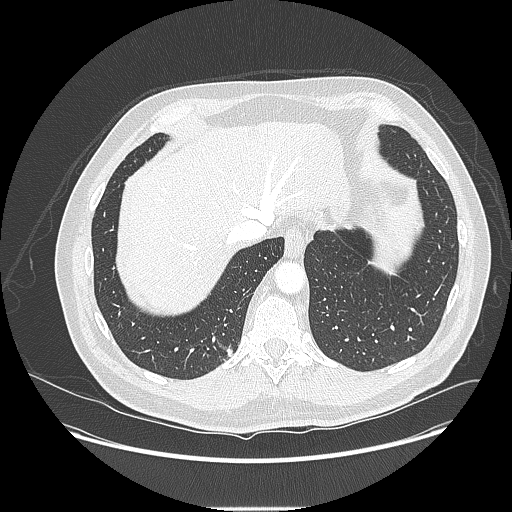
Slice 28/214 of a chest CT, counting up from the lowest; image width 420 mm, slice thickness 1.25 mm. Pulmonary nodule at left=343, top=223, right=352, bottom=229 (box = the one reader's outline on this slice), outlined by all four readers, one of them on this slice; longest diameter on this slice 7.8 mm. Ratings, by the readers' most common answer with dissent counted, for the whole nodule: texture 5/5 (solid), all four readers agreeing; margin 5/5 (circumscribed) by three of four readers; the rest gave 4/5 (one); sphericity 5/5 (round) by two of four readers; the rest gave 3/5 (ovoid) (one), 4/5 (one); calcification absent, all four readers agreeing; internal structure soft tissue, all four readers agreeing; subtlety 5/5 by two of four readers; the rest gave 3/5 (one), 4/5 (one); malignancy likelihood 4/5 by two of four readers; the rest gave 2/5 (one), 3/5 (one). Scale key (1–5): texture non-solid→solid, margin indistinct→circumscribed, sphericity linear→round, subtlety extremely subtle→obvious, malignancy likelihood highly unlikely→highly suspicious of cancer. Box edges are in pixels from the top-left corner of the image.
Scan settings: 120 kVp, LUNG reconstruction kernel.